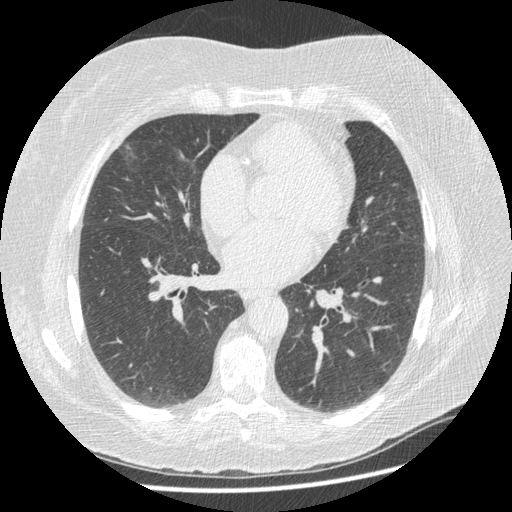
Chest CT, axial plane, 120 kVp, kernel STANDARD. Slice 146/413 from the bottom of the scan; thickness 1.25 mm; image width 360 mm.
No nodule of 3 mm or larger was outlined by any of the four readers on this slice.